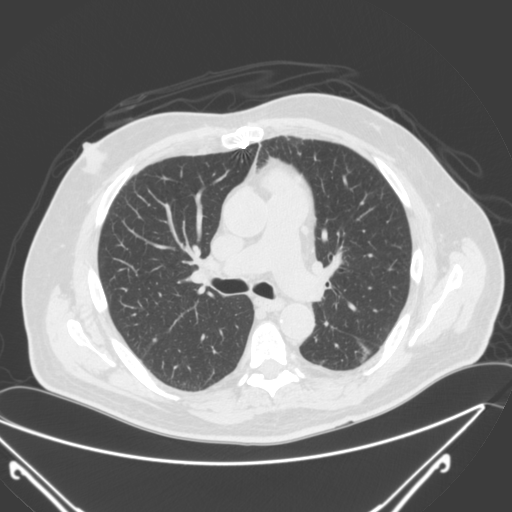
One axial slice (168 of 290, counting up from the lowest) of a chest CT acquired at 120 kVp with the B kernel; the image is 418 mm wide and the slice is 2.00 mm thick.
Pulmonary nodule outlined by two of the four readers; box left=152, top=338, right=157, bottom=342 (the union of the readers' outlines on this slice); median longest diameter on this slice 4.7 mm (readers' outlines 4.6–4.8 mm). Median ratings and the readers' spread, for the whole nodule: texture 5/5 (solid), both readers agreeing; margin 5/5 (circumscribed) from both readers; sphericity 5/5 (round), both readers agreeing; calcification solid calcification, both readers agreeing; internal structure soft tissue, both readers agreeing; subtlety 5/5, both readers agreeing; malignancy likelihood 1/5, both readers agreeing. Scale key (1–5): texture non-solid→solid, margin indistinct→circumscribed, sphericity linear→round, subtlety extremely subtle→obvious, malignancy likelihood highly unlikely→highly suspicious of cancer. Box edges are in pixels from the top-left corner of the image.